Chest CT, axial plane, 140 kVp, kernel BONE. Slice 89/132 from the bottom of the scan; thickness 2.50 mm; image width 360 mm.
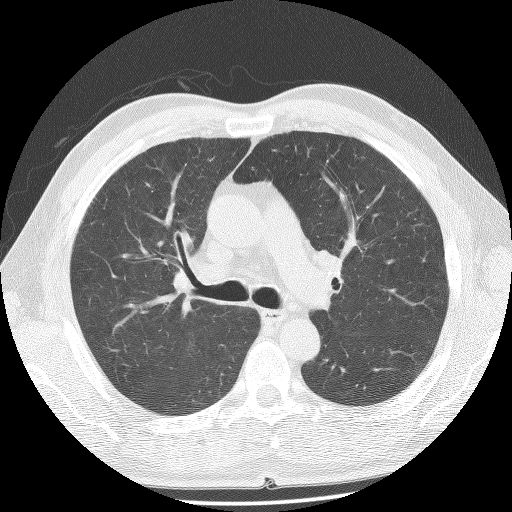
None of the four readers outlined a nodule of 3 mm or more on this slice.